Axial slice 57 of 119 of a chest CT (slice 1 is the lowest), reconstructed with the FC01 kernel at 135 kVp; 3.00 mm slice thickness and 311 mm image width.
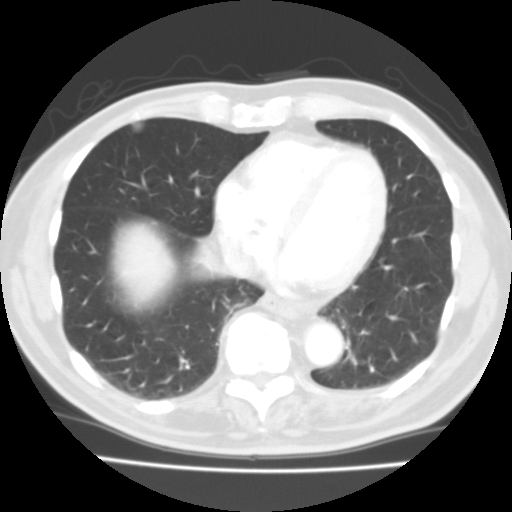
Pulmonary nodule outlined by all four readers, three of them on this slice; box left=131, top=122, right=144, bottom=133 (the union of the readers' outlines on this slice); median longest diameter on this slice 8.2 mm (readers' outlines 8.0–9.0 mm). Ratings, median across the readers with their spread, for the whole nodule: texture 5/5 (solid) from all four readers; margin 5/5 (circumscribed) from all four readers; sphericity 3.5/5 at the median of four readers, spread 2/5 to 4/5; calcification absent, all four readers agreeing; internal structure soft tissue, all four readers agreeing; subtlety 5/5, all four readers agreeing; median malignancy likelihood 3.5/5 (readers ranged 2–4). Scale key (1–5): texture non-solid→solid, margin indistinct→circumscribed, sphericity linear→round, subtlety extremely subtle→obvious, malignancy likelihood highly unlikely→highly suspicious of cancer. Box edges are in pixels from the top-left corner of the image.